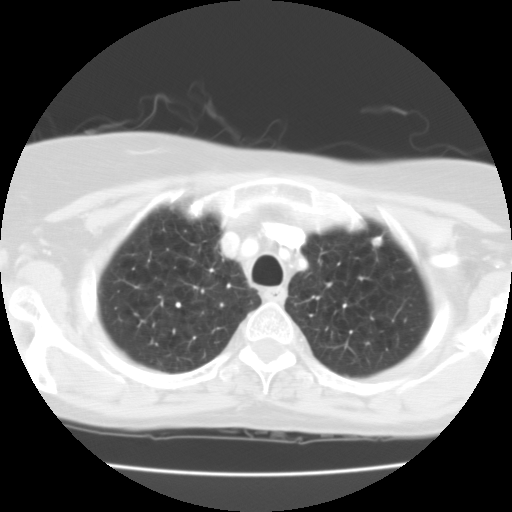
One axial slice (88 of 109, counting up from the lowest) of a chest CT acquired at 135 kVp with the FC01 kernel; the image is 314 mm wide and the slice is 3.00 mm thick.
Pulmonary nodule outlined by all four readers; box left=372, top=237, right=383, bottom=248 (the union of the readers' outlines on this slice); median longest diameter on this slice 5.5 mm (readers' outlines 2.5–8.0 mm). Median ratings and the readers' spread, for the whole nodule: texture 5/5 (solid), all four readers agreeing; margin 5/5 (circumscribed) from all four readers; sphericity 4.5/5 at the median of four readers, spread 4/5 to 5/5 (round); calcification: solid calcification (three), absent (one); internal structure soft tissue, all four readers agreeing; subtlety 5/5, all four readers agreeing; median malignancy likelihood 1/5 (readers ranged 1–3). Scale key (1–5): texture non-solid→solid, margin indistinct→circumscribed, sphericity linear→round, subtlety extremely subtle→obvious, malignancy likelihood highly unlikely→highly suspicious of cancer. Box edges are in pixels from the top-left corner of the image.